Axial slice 73 of 111 of a chest CT (slice 1 is the lowest), reconstructed with the FC01 kernel at 135 kVp; 3.00 mm slice thickness and 366 mm image width.
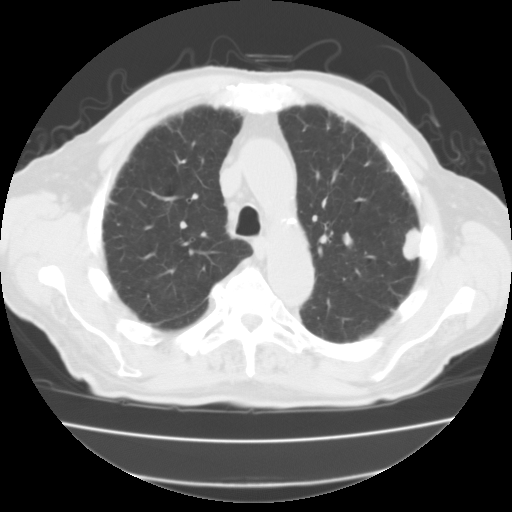
Pulmonary nodule at left=402, top=226, right=422, bottom=261 (box = the union of the readers' outlines on this slice), outlined by all four readers; median longest diameter on this slice 24.1 mm (readers' outlines 23.6–24.9 mm). Median ratings and the readers' spread, for the whole nodule: texture 5/5 (solid), all four readers agreeing; margin 5/5 (circumscribed), all four readers agreeing; median sphericity 3/5 (ovoid) (readers ranged 3/5 (ovoid) to 5/5 (round)); calcification absent from all four readers; internal structure soft tissue from all four readers; subtlety 5/5 from all four readers; malignancy likelihood 3.5/5 at the median of four readers, spread 2–5. Scale key (1–5): texture non-solid→solid, margin indistinct→circumscribed, sphericity linear→round, subtlety extremely subtle→obvious, malignancy likelihood highly unlikely→highly suspicious of cancer. Box edges are in pixels from the top-left corner of the image.